Chest CT, axial plane, 120 kVp, kernel B30f. Slice 156/206 from the bottom of the scan; thickness 2.00 mm; image width 360 mm.
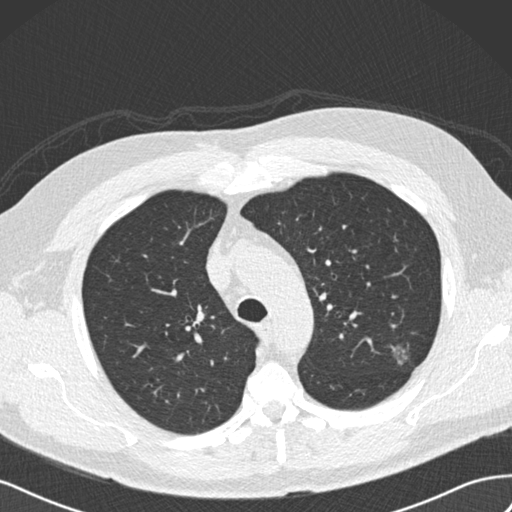
Pulmonary nodule, outlined by three of the four readers. Box on this slice left=391, top=344, right=408, bottom=365, the union of the readers' outlines on this slice; median longest diameter on this slice 15.7 mm (readers' outlines 15.5–15.7 mm). Ratings, median across the readers with their spread, for the whole nodule: median texture 2/5 (readers ranged 1/5 (non-solid) to 3/5 (part-solid)); margin 2/5 at the median of three readers, spread 1/5 (indistinct) to 3/5; sphericity 2/5, all three readers agreeing; calcification absent from all three readers; internal structure: soft tissue (two), air (one); subtlety 4/5 at the median of three readers, spread 3–4; median malignancy likelihood 4/5 (readers ranged 3–4). Scale key (1–5): texture non-solid→solid, margin indistinct→circumscribed, sphericity linear→round, subtlety extremely subtle→obvious, malignancy likelihood highly unlikely→highly suspicious of cancer. Box edges are in pixels from the top-left corner of the image.